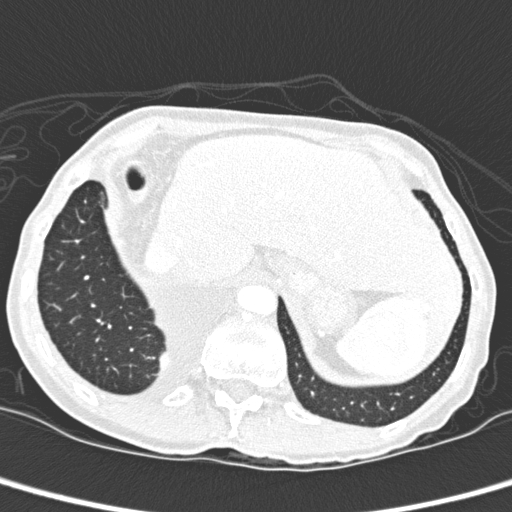
Axial chest CT slice 34 of 280 (counted from the lowest slice); tube voltage 120 kVp, convolution kernel D; slices 1.00 mm thick, image width 289 mm.
Pulmonary nodule, outlined by two of the four readers. Box on this slice left=159, top=352, right=168, bottom=370, the union of the readers' outlines on this slice; longest diameter on this slice 9.3–10.4 mm across the two outlines. Ratings across the readers, for the whole nodule: texture 5/5 (solid) from both readers; margin 4/5 from both readers; sphericity 3/5 (ovoid), both readers agreeing; calcification absent, both readers agreeing; internal structure soft tissue, both readers agreeing; subtlety 5/5, both readers agreeing; malignancy likelihood 2–3/5 (the readers disagree). Scale key (1–5): texture non-solid→solid, margin indistinct→circumscribed, sphericity linear→round, subtlety extremely subtle→obvious, malignancy likelihood highly unlikely→highly suspicious of cancer. Box edges are in pixels from the top-left corner of the image.